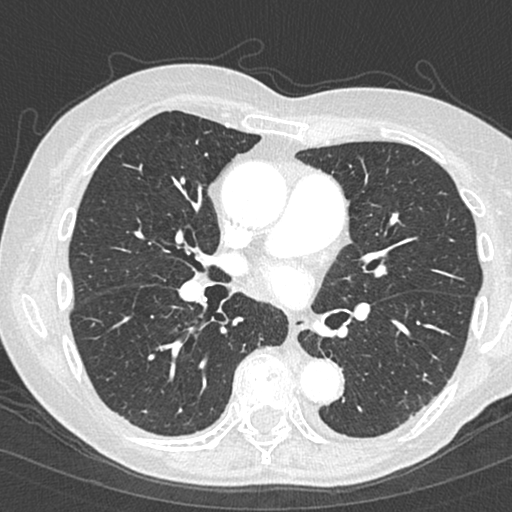
Axial chest CT slice 175 of 301 (counted from the lowest slice); tube voltage 120 kVp, convolution kernel B45f; slices 1.00 mm thick, image width 280 mm.
This slice carries no reader outline of a nodule 3 mm or larger.